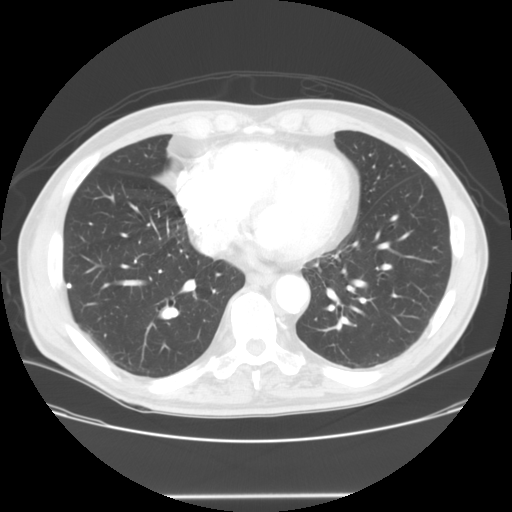
One axial slice (49 of 128, counting up from the lowest) of a chest CT acquired at 120 kVp with the STANDARD kernel; the image is 380 mm wide and the slice is 2.50 mm thick.
Pulmonary nodule, outlined by one of the four readers. Box on this slice left=67, top=284, right=71, bottom=287, that reader's outline on this slice; longest diameter on this slice 3.7 mm. Ratings by that reader, for the whole nodule: texture 5/5 (solid); margin 5/5 (circumscribed); sphericity 5/5 (round); calcification solid calcification; internal structure soft tissue; subtlety 5/5; malignancy likelihood 1/5. Scale key (1–5): texture non-solid→solid, margin indistinct→circumscribed, sphericity linear→round, subtlety extremely subtle→obvious, malignancy likelihood highly unlikely→highly suspicious of cancer. Box edges are in pixels from the top-left corner of the image.